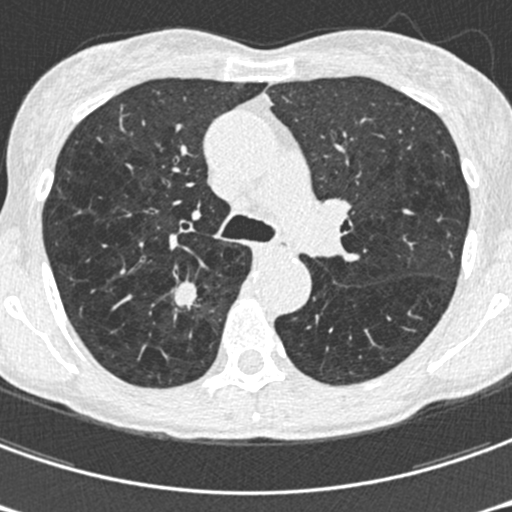
Axial chest CT slice 405 of 633 (counted from the lowest slice); 0.60 mm thick, image width 277 mm. Pulmonary nodule, outlined by all four readers. Box on this slice left=172, top=280, right=197, bottom=309, the union of the readers' outlines on this slice; longest diameter on this slice 14.6–15.5 mm across the four outlines. The readers' ratings, as ranges where they differ, for the whole nodule: texture 5/5 (solid), all four readers agreeing; margin from 1/5 (indistinct) to 3/5 across the four readers; sphericity from 2/5 to 4/5 across the four readers; calcification absent, all four readers agreeing; internal structure soft tissue from all four readers; subtlety from 4/5 to 5/5 across the four readers; malignancy likelihood rated between 4 and 5 out of 5 by the four readers. Scale key (1–5): texture non-solid→solid, margin indistinct→circumscribed, sphericity linear→round, subtlety extremely subtle→obvious, malignancy likelihood highly unlikely→highly suspicious of cancer. Box edges are in pixels from the top-left corner of the image.
Tube voltage 120 kVp; convolution kernel B30f.